Axial chest CT slice 215 of 557 (counted from the lowest slice); tube voltage 120 kVp, convolution kernel STANDARD; slices 1.25 mm thick, image width 360 mm.
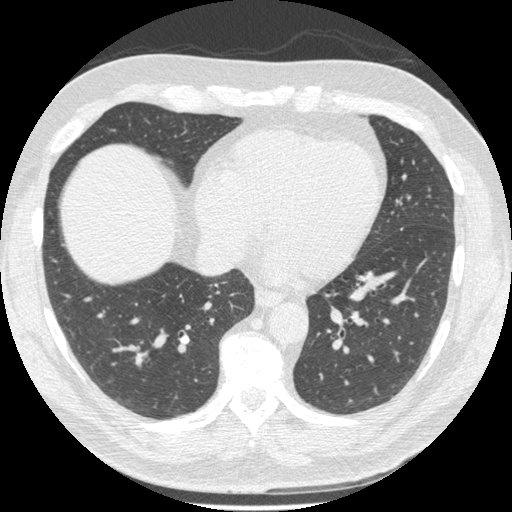
Pulmonary nodule outlined by all four readers; box left=181, top=335, right=190, bottom=344 (the union of the readers' outlines on this slice); the four outlines give a longest diameter on this slice between 6.3 and 7.0 mm. Ratings across the readers, for the whole nodule: texture 5/5 (solid) from all four readers; margin 5/5 (circumscribed) from all four readers; sphericity from 3/5 (ovoid) to 5/5 (round) across the four readers; calcification: solid calcification (three), absent (one); internal structure soft tissue from all four readers; subtlety 3–5/5 (the readers disagree); malignancy likelihood rated between 1 and 2 out of 5 by the four readers. Scale key (1–5): texture non-solid→solid, margin indistinct→circumscribed, sphericity linear→round, subtlety extremely subtle→obvious, malignancy likelihood highly unlikely→highly suspicious of cancer. Box edges are in pixels from the top-left corner of the image.